One axial slice (59 of 255, counting up from the lowest) of a chest CT acquired at 120 kVp with the STANDARD kernel; the image is 340 mm wide and the slice is 2.50 mm thick.
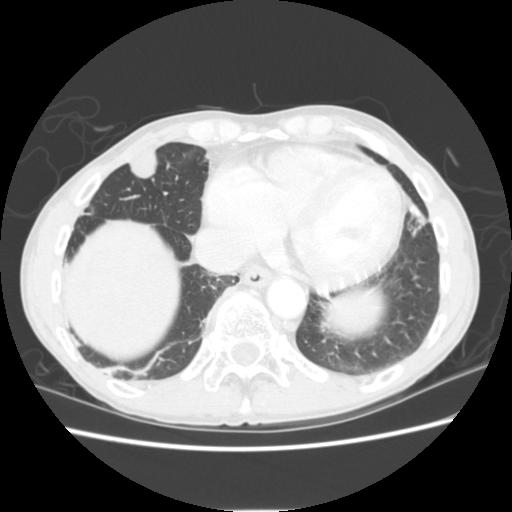
Pulmonary nodule outlined by all four readers; box left=129, top=149, right=160, bottom=180 (the union of the readers' outlines on this slice); the four outlines give a longest diameter on this slice between 19.8 and 23.8 mm. Ratings across the readers, for the whole nodule: texture 5/5 (solid), all four readers agreeing; margin from 4/5 to 5/5 (circumscribed) across the four readers; sphericity from 3/5 (ovoid) to 5/5 (round) across the four readers; calcification absent from all four readers; internal structure soft tissue, all four readers agreeing; subtlety 5/5, all four readers agreeing; malignancy likelihood rated between 3 and 5 out of 5 by the four readers. Scale key (1–5): texture non-solid→solid, margin indistinct→circumscribed, sphericity linear→round, subtlety extremely subtle→obvious, malignancy likelihood highly unlikely→highly suspicious of cancer. Box edges are in pixels from the top-left corner of the image.